One axial slice (291 of 487, counting up from the lowest) of a chest CT acquired at 120 kVp with the STANDARD kernel; the image is 360 mm wide and the slice is 1.25 mm thick.
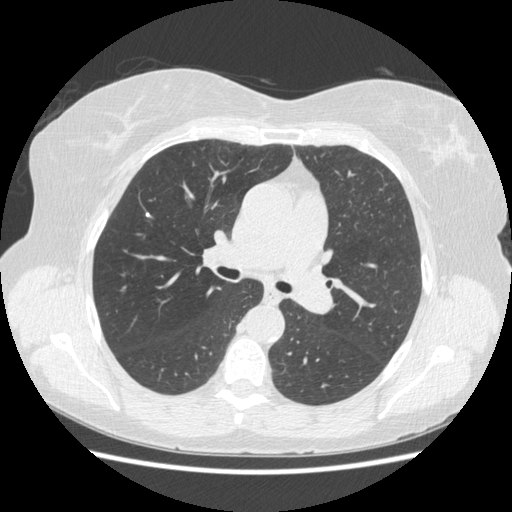
Pulmonary nodule outlined by one of the four readers; box left=146, top=213, right=150, bottom=217 (that reader's outline on this slice); longest diameter on this slice 3.5 mm. Ratings by that reader, for the whole nodule: texture 5/5 (solid); margin 5/5 (circumscribed); sphericity 5/5 (round); calcification solid calcification; internal structure soft tissue; subtlety 3/5; malignancy likelihood 1/5. Scale key (1–5): texture non-solid→solid, margin indistinct→circumscribed, sphericity linear→round, subtlety extremely subtle→obvious, malignancy likelihood highly unlikely→highly suspicious of cancer. Box edges are in pixels from the top-left corner of the image.